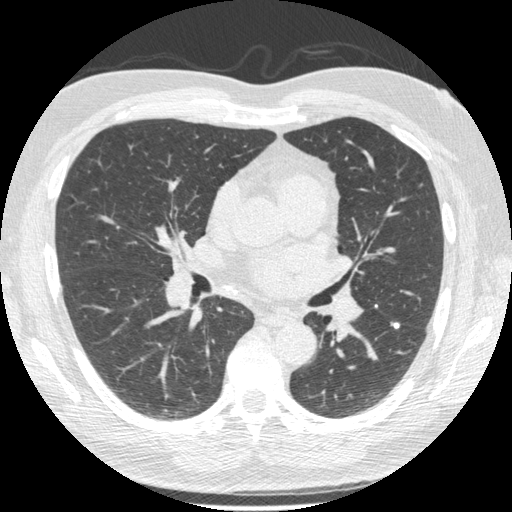
Slice 304/557 of a chest CT, counting up from the lowest; image width 360 mm, slice thickness 1.25 mm. Pulmonary nodule outlined by all four readers; box left=390, top=321, right=401, bottom=329 (the union of the readers' outlines on this slice); longest diameter on this slice 7.3 mm on average over the four outlines (5.4–8.6 mm). Ratings, by the readers' most common answer with dissent counted, for the whole nodule: texture 5/5 (solid), all four readers agreeing; most readers (three of four) put margin at 5/5 (circumscribed), others 4/5 (one); sphericity 5/5 (round) by two of four readers; the rest gave 2/5 (one), 4/5 (one); calcification split among the readers: non-central calcification (two), solid calcification (two); internal structure soft tissue, all four readers agreeing; subtlety 5/5 by two of four readers; the rest gave 3/5 (one), 4/5 (one); most readers (three of four) put malignancy likelihood at 1/5, others 2/5 (one). Scale key (1–5): texture non-solid→solid, margin indistinct→circumscribed, sphericity linear→round, subtlety extremely subtle→obvious, malignancy likelihood highly unlikely→highly suspicious of cancer. Box edges are in pixels from the top-left corner of the image.
Tube voltage 120 kVp; convolution kernel STANDARD.